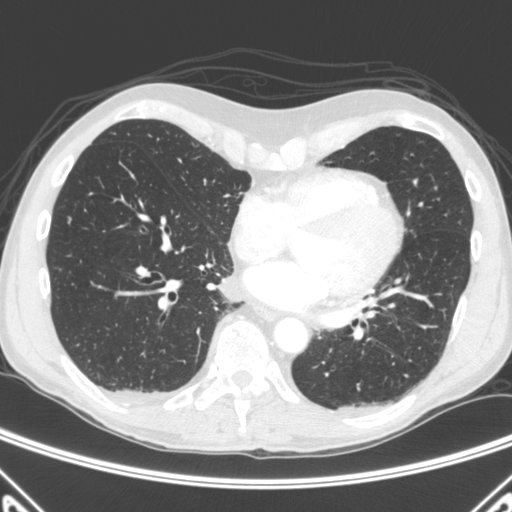
Axial slice 166 of 445 of a chest CT (slice 1 is the lowest), reconstructed with the C kernel at 120 kVp; 1.50 mm slice thickness and 346 mm image width.
Pulmonary nodule, outlined by all four readers, three of them on this slice. Box on this slice left=67, top=215, right=73, bottom=225, the union of the readers' outlines on this slice; longest diameter on this slice 5.6–7.1 mm across the three outlines. The readers' ratings, as ranges where they differ, for the whole nodule: texture from 1/5 (non-solid) to 5/5 (solid) across the four readers; margin from 4/5 to 5/5 (circumscribed) across the four readers; sphericity 4/5 from all four readers; calcification absent from all four readers; internal structure soft tissue, all four readers agreeing; subtlety 5/5, all four readers agreeing; malignancy likelihood 3–4/5 (the readers disagree). Scale key (1–5): texture non-solid→solid, margin indistinct→circumscribed, sphericity linear→round, subtlety extremely subtle→obvious, malignancy likelihood highly unlikely→highly suspicious of cancer. Box edges are in pixels from the top-left corner of the image.